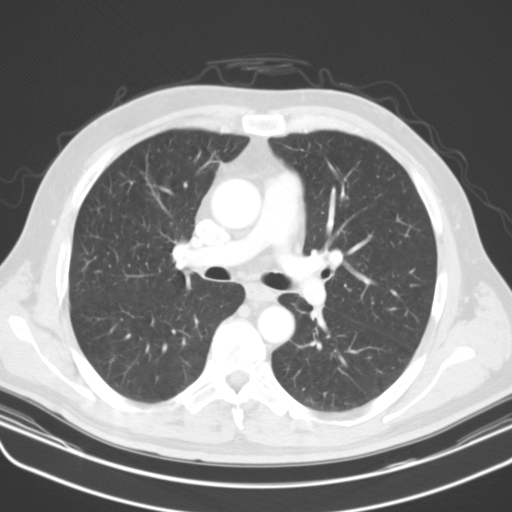
Slice 93/134 of a chest CT, counting up from the lowest; image width 366 mm, slice thickness 3.00 mm. Pulmonary nodule, outlined by one of the four readers. Box on this slice left=216, top=155, right=220, bottom=158, that reader's outline on this slice; longest diameter on this slice 3.6 mm. Ratings by that reader, for the whole nodule: texture 4/5; margin 3/5; sphericity 3/5 (ovoid); calcification absent; internal structure soft tissue; subtlety 3/5; malignancy likelihood 2/5. Scale key (1–5): texture non-solid→solid, margin indistinct→circumscribed, sphericity linear→round, subtlety extremely subtle→obvious, malignancy likelihood highly unlikely→highly suspicious of cancer. Box edges are in pixels from the top-left corner of the image.
Acquired at 130 kVp and reconstructed with the B31s kernel.